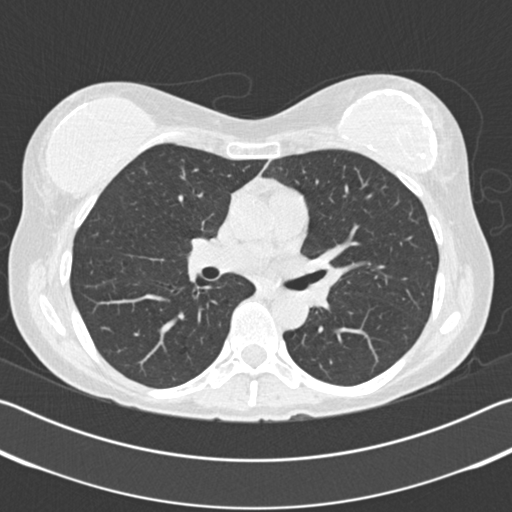
Slice 108/183 of a chest CT, counting up from the lowest; image width 340 mm, slice thickness 2.00 mm. This slice carries no reader outline of a nodule 3 mm or larger.
Tube voltage 120 kVp; convolution kernel B30f.